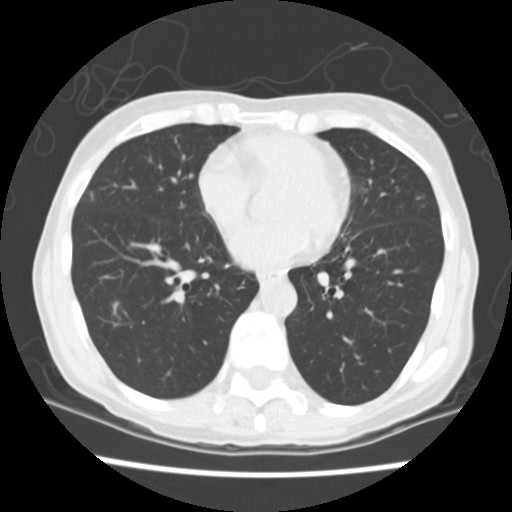
This is axial slice 69 of 163 (slice 1 is the lowest) of a chest CT; the image is 300 mm wide and the slice is 2.50 mm thick. Pulmonary nodule at left=90, top=191, right=94, bottom=200 (box = the union of the readers' outlines on this slice), outlined by three of the four readers, two of them on this slice; longest diameter on this slice 5.2 mm on average over the two outlines (4.8–5.6 mm). Ratings, by the readers' most common answer with dissent counted, for the whole nodule: texture split among the readers: 2/5 (one), 3/5 (part-solid) (one), 5/5 (solid) (one); most readers (two of three) put margin at 5/5 (circumscribed), others 2/5 (one); sphericity 3/5 (ovoid) from all three readers; calcification absent, all three readers agreeing; internal structure soft tissue from all three readers; subtlety split among the readers: 2/5 (one), 3/5 (one), 5/5 (one); malignancy likelihood split among the readers: 2/5 (one), 3/5 (one), 4/5 (one). Scale key (1–5): texture non-solid→solid, margin indistinct→circumscribed, sphericity linear→round, subtlety extremely subtle→obvious, malignancy likelihood highly unlikely→highly suspicious of cancer. Box edges are in pixels from the top-left corner of the image.
Acquired at 120 kVp and reconstructed with the STANDARD kernel.